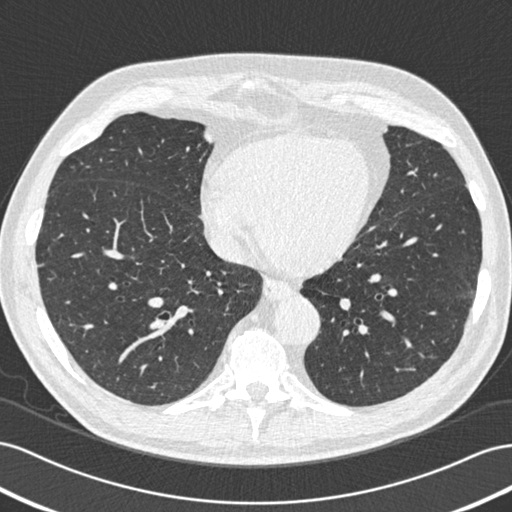
Axial slice 198 of 506 of a chest CT (slice 1 is the lowest), reconstructed with the B30f kernel at 120 kVp; 0.75 mm slice thickness and 358 mm image width.
Pulmonary nodule outlined by all four readers, three of them on this slice; box left=39, top=264, right=44, bottom=266 (the union of the readers' outlines on this slice); the three outlines give a longest diameter on this slice between 1.6 and 3.8 mm. Ratings across the readers, for the whole nodule: texture 5/5 (solid) from all four readers; margin from 3/5 to 5/5 (circumscribed) across the four readers; sphericity from 3/5 (ovoid) to 5/5 (round) across the four readers; calcification absent, all four readers agreeing; internal structure soft tissue from all four readers; subtlety rated between 3 and 5 out of 5 by the four readers; malignancy likelihood from 1/5 to 4/5 across the four readers. Scale key (1–5): texture non-solid→solid, margin indistinct→circumscribed, sphericity linear→round, subtlety extremely subtle→obvious, malignancy likelihood highly unlikely→highly suspicious of cancer. Box edges are in pixels from the top-left corner of the image.